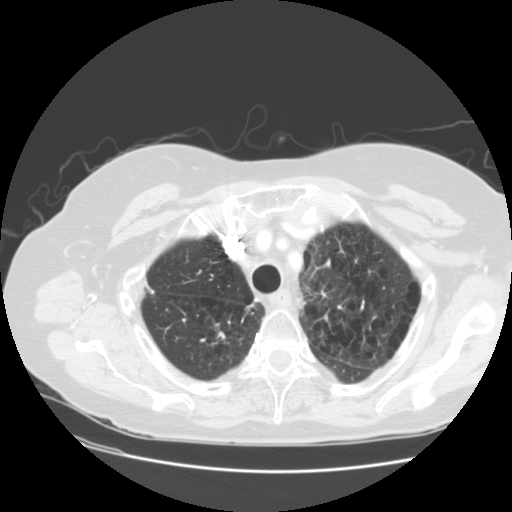
Axial slice 109 of 127 of a chest CT (slice 1 is the lowest), reconstructed with the STANDARD kernel at 120 kVp; 2.50 mm slice thickness and 360 mm image width.
Pulmonary nodule, outlined by three of the four readers, two of them on this slice. Box on this slice left=211, top=331, right=225, bottom=345, the union of the readers' outlines on this slice; longest diameter on this slice 9.1 mm on average over the two outlines (5.7–12.5 mm). The readers' prevailing ratings and who disagreed, for the whole nodule: texture 5/5 (solid) by two of three readers; the rest gave 4/5 (one); margin 3/5 by two of three readers; the rest gave 4/5 (one); most readers (two of three) put sphericity at 3/5 (ovoid), others 5/5 (round) (one); calcification absent, all three readers agreeing; internal structure soft tissue from all three readers; most readers (two of three) put subtlety at 4/5, others 5/5 (one); malignancy likelihood 4/5 by two of three readers; the rest gave 2/5 (one). Scale key (1–5): texture non-solid→solid, margin indistinct→circumscribed, sphericity linear→round, subtlety extremely subtle→obvious, malignancy likelihood highly unlikely→highly suspicious of cancer. Box edges are in pixels from the top-left corner of the image.